Axial chest CT slice 141 of 327 (counted from the lowest slice); tube voltage 120 kVp, convolution kernel B45f; slices 1.00 mm thick, image width 340 mm.
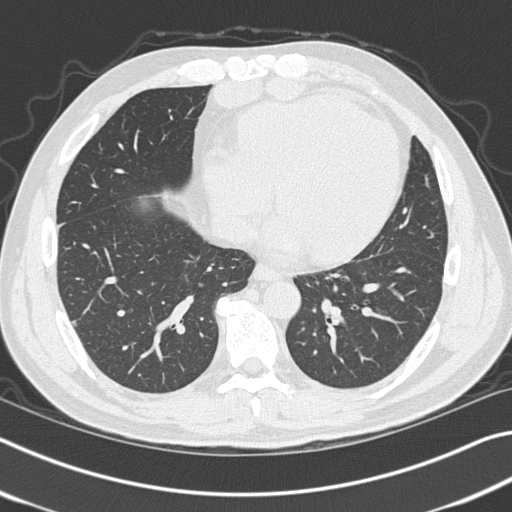
Pulmonary nodule, outlined by two of the four readers. Box on this slice left=71, top=319, right=76, bottom=326, the union of the readers' outlines on this slice; the two outlines give a longest diameter on this slice between 3.9 and 5.4 mm. Ratings across the readers, for the whole nodule: texture 5/5 (solid), both readers agreeing; margin from 3/5 to 5/5 (circumscribed) across the two readers; sphericity 4/5, both readers agreeing; calcification absent from both readers; internal structure soft tissue from both readers; subtlety 4/5, both readers agreeing; malignancy likelihood 2–3/5 (the readers disagree). Scale key (1–5): texture non-solid→solid, margin indistinct→circumscribed, sphericity linear→round, subtlety extremely subtle→obvious, malignancy likelihood highly unlikely→highly suspicious of cancer. Box edges are in pixels from the top-left corner of the image.